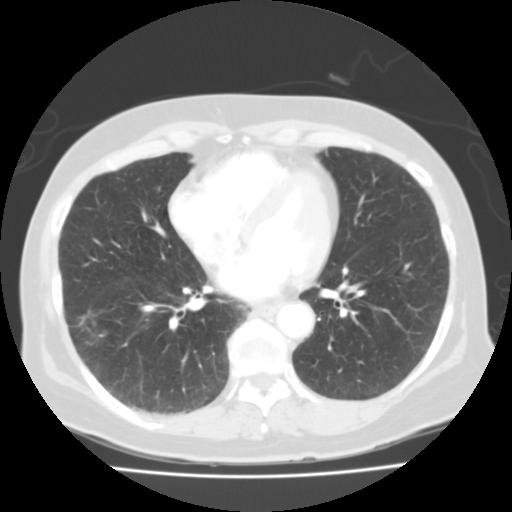
Slice 52/118 of a chest CT, counting up from the lowest; image width 340 mm, slice thickness 3.00 mm. Pulmonary nodule outlined by all four readers; box left=73, top=306, right=109, bottom=347 (the union of the readers' outlines on this slice); longest diameter on this slice 24.1 mm on average over the four outlines (22.0–27.7 mm). The readers' prevailing ratings and who disagreed, for the whole nodule: texture 1/5 (non-solid) by two of four readers; the rest gave 2/5 (one), 3/5 (part-solid) (one); margin 2/5 by two of four readers; the rest gave 1/5 (indistinct) (one), 3/5 (one); most readers (three of four) put sphericity at 4/5, others 5/5 (round) (one); calcification absent, all four readers agreeing; internal structure soft tissue from all four readers; subtlety 5/5, all four readers agreeing; malignancy likelihood split among the readers: 2/5 (one), 3/5 (one), 4/5 (one), 5/5 (one). Scale key (1–5): texture non-solid→solid, margin indistinct→circumscribed, sphericity linear→round, subtlety extremely subtle→obvious, malignancy likelihood highly unlikely→highly suspicious of cancer. Box edges are in pixels from the top-left corner of the image.
Scan settings: 135 kVp, FC01 reconstruction kernel.